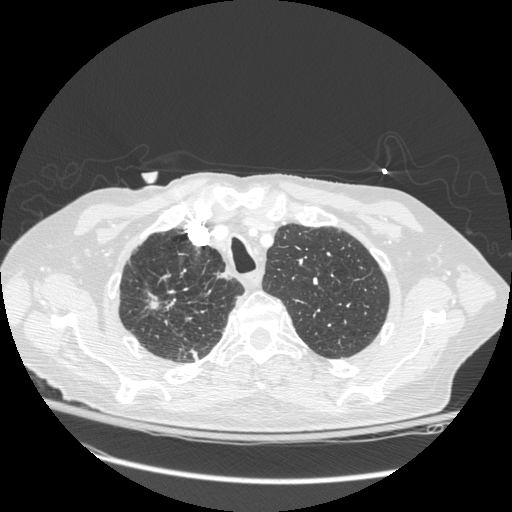
This is axial slice 223 of 272 (slice 1 is the lowest) of a chest CT; the image is 380 mm wide and the slice is 1.25 mm thick. Pulmonary nodule, outlined by all four readers. Box on this slice left=147, top=292, right=160, bottom=310, the union of the readers' outlines on this slice; the four outlines give a longest diameter on this slice between 6.8 and 14.3 mm. Ratings across the readers, for the whole nodule: texture 5/5 (solid), all four readers agreeing; margin from 3/5 to 5/5 (circumscribed) across the four readers; sphericity from 3/5 (ovoid) to 4/5 across the four readers; calcification absent, all four readers agreeing; internal structure soft tissue from all four readers; subtlety 5/5, all four readers agreeing; malignancy likelihood 4–5/5 (the readers disagree). Scale key (1–5): texture non-solid→solid, margin indistinct→circumscribed, sphericity linear→round, subtlety extremely subtle→obvious, malignancy likelihood highly unlikely→highly suspicious of cancer. Box edges are in pixels from the top-left corner of the image.
Tube voltage 120 kVp; convolution kernel STANDARD.